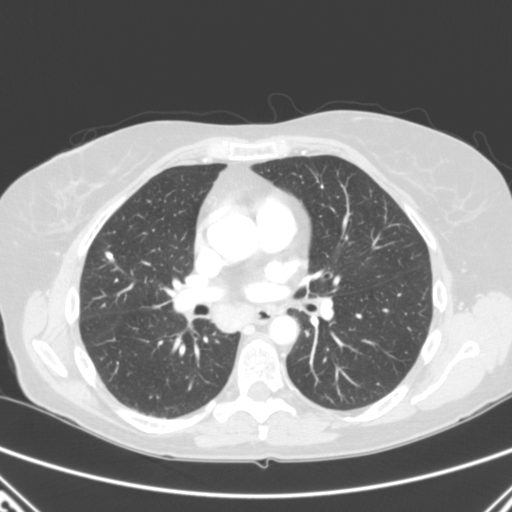
Chest CT, axial plane, 120 kVp, kernel B. Slice 149/280 from the bottom of the scan; thickness 2.00 mm; image width 346 mm.
Pulmonary nodule outlined by all four readers; box left=105, top=252, right=114, bottom=261 (the union of the readers' outlines on this slice); median longest diameter on this slice 6.7 mm (readers' outlines 5.3–7.7 mm). Ratings, median across the readers with their spread, for the whole nodule: texture 5/5 (solid), all four readers agreeing; margin 4.5/5 at the median of four readers, spread 4/5 to 5/5 (circumscribed); median sphericity 4/5 (readers ranged 3/5 (ovoid) to 5/5 (round)); calcification: solid calcification (three), central calcification (one); internal structure soft tissue from all four readers; subtlety 5/5, all four readers agreeing; malignancy likelihood 1/5 from all four readers. Scale key (1–5): texture non-solid→solid, margin indistinct→circumscribed, sphericity linear→round, subtlety extremely subtle→obvious, malignancy likelihood highly unlikely→highly suspicious of cancer. Box edges are in pixels from the top-left corner of the image.